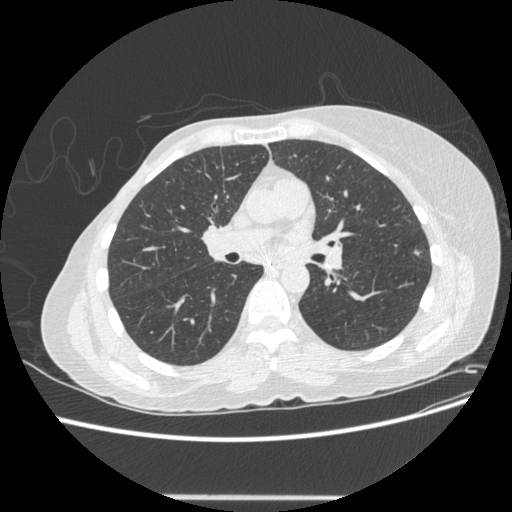
One axial slice (256 of 500, counting up from the lowest) of a chest CT acquired at 120 kVp with the STANDARD kernel; the image is 360 mm wide and the slice is 1.25 mm thick.
Pulmonary nodule outlined by all four readers; box left=413, top=249, right=421, bottom=256 (the union of the readers' outlines on this slice); median longest diameter on this slice 5.4 mm (readers' outlines 5.1–5.7 mm). Ratings, median across the readers with their spread, for the whole nodule: texture 3/5 (part-solid) at the median of four readers, spread 1/5 (non-solid) to 5/5 (solid); margin 3/5 at the median of four readers, spread 1/5 (indistinct) to 5/5 (circumscribed); sphericity 4.5/5 at the median of four readers, spread 3/5 (ovoid) to 5/5 (round); calcification absent from all four readers; internal structure soft tissue from all four readers; median subtlety 4.5/5 (readers ranged 3–5); median malignancy likelihood 4/5 (readers ranged 3–5). Scale key (1–5): texture non-solid→solid, margin indistinct→circumscribed, sphericity linear→round, subtlety extremely subtle→obvious, malignancy likelihood highly unlikely→highly suspicious of cancer. Box edges are in pixels from the top-left corner of the image.